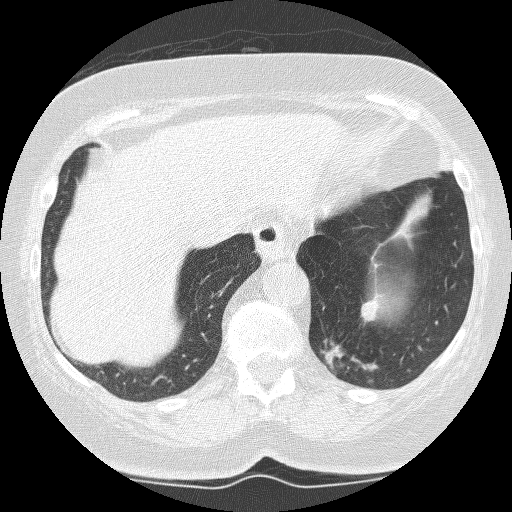
Axial chest CT slice 68 of 246 (counted from the lowest slice); 1.25 mm thick, image width 290 mm. Pulmonary nodule outlined by all four readers; box left=360, top=298, right=380, bottom=323 (the union of the readers' outlines on this slice); longest diameter on this slice 13.5–15.5 mm across the four outlines. The readers' ratings, as ranges where they differ, for the whole nodule: texture 5/5 (solid), all four readers agreeing; margin from 2/5 to 4/5 across the four readers; sphericity from 2/5 to 4/5 across the four readers; calcification absent, all four readers agreeing; internal structure soft tissue, all four readers agreeing; subtlety from 4/5 to 5/5 across the four readers; malignancy likelihood rated between 3 and 5 out of 5 by the four readers. Scale key (1–5): texture non-solid→solid, margin indistinct→circumscribed, sphericity linear→round, subtlety extremely subtle→obvious, malignancy likelihood highly unlikely→highly suspicious of cancer. Box edges are in pixels from the top-left corner of the image.
Scan settings: 120 kVp, BONE reconstruction kernel.